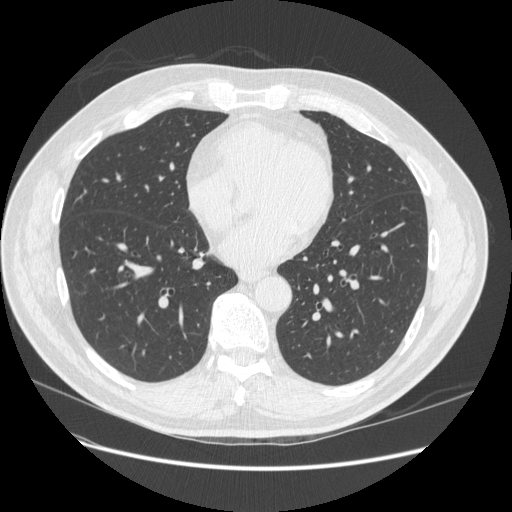
This is axial slice 194 of 541 (slice 1 is the lowest) of a chest CT; the image is 400 mm wide and the slice is 1.25 mm thick. This slice carries no reader outline of a nodule 3 mm or larger.
Tube voltage 120 kVp; convolution kernel STANDARD.